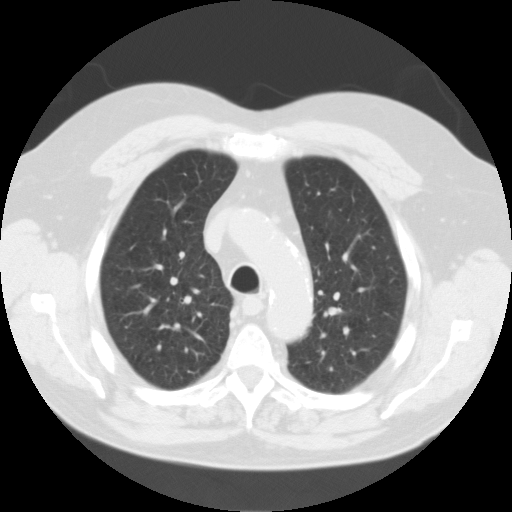
Axial chest CT slice 90 of 115 (counted from the lowest slice); 3.00 mm thick, image width 369 mm. No nodule of 3 mm or larger was outlined by any of the four readers on this slice.
Scan settings: 135 kVp, FC01 reconstruction kernel.